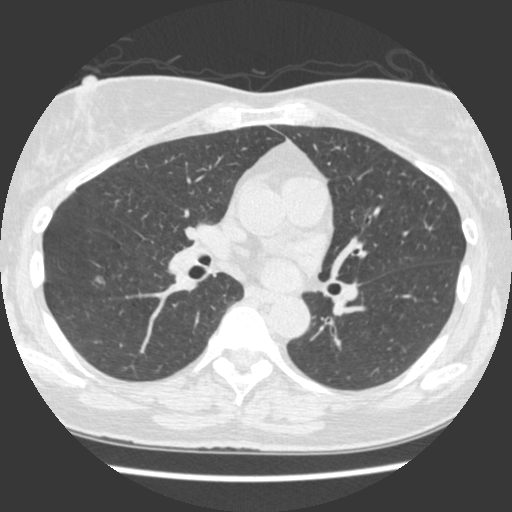
Chest CT, axial plane, 120 kVp, kernel STANDARD. Slice 202/429 from the bottom of the scan; thickness 1.25 mm; image width 300 mm.
Pulmonary nodule, outlined by all four readers. Box on this slice left=94, top=275, right=106, bottom=285, the union of the readers' outlines on this slice; longest diameter on this slice 6.7–7.6 mm across the four outlines. The readers' ratings, as ranges where they differ, for the whole nodule: texture from 4/5 to 5/5 (solid) across the four readers; margin from 3/5 to 5/5 (circumscribed) across the four readers; sphericity from 2/5 to 4/5 across the four readers; calcification absent from all four readers; internal structure soft tissue from all four readers; subtlety rated between 3 and 5 out of 5 by the four readers; malignancy likelihood 2–4/5 (the readers disagree). Scale key (1–5): texture non-solid→solid, margin indistinct→circumscribed, sphericity linear→round, subtlety extremely subtle→obvious, malignancy likelihood highly unlikely→highly suspicious of cancer. Box edges are in pixels from the top-left corner of the image.